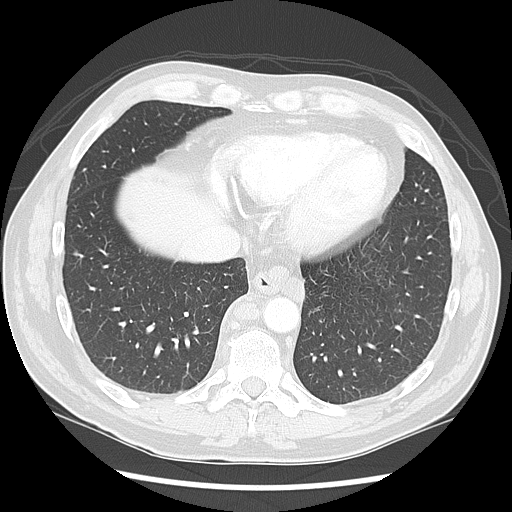
Axial chest CT slice 50 of 139 (counted from the lowest slice); tube voltage 120 kVp, convolution kernel LUNG; slices 2.50 mm thick, image width 360 mm.
Pulmonary nodule outlined by two of the four readers, one of them on this slice; box left=72, top=250, right=78, bottom=256 (the one reader's outline on this slice); longest diameter on this slice 5.5 mm. The readers' prevailing ratings and who disagreed, for the whole nodule: texture 5/5 (solid) from both readers; margin split among the readers: 4/5 (one), 5/5 (circumscribed) (one); sphericity 4/5 from both readers; calcification absent from both readers; internal structure soft tissue from both readers; subtlety split among the readers: 3/5 (one), 4/5 (one); malignancy likelihood 2/5 from both readers. Scale key (1–5): texture non-solid→solid, margin indistinct→circumscribed, sphericity linear→round, subtlety extremely subtle→obvious, malignancy likelihood highly unlikely→highly suspicious of cancer. Box edges are in pixels from the top-left corner of the image.